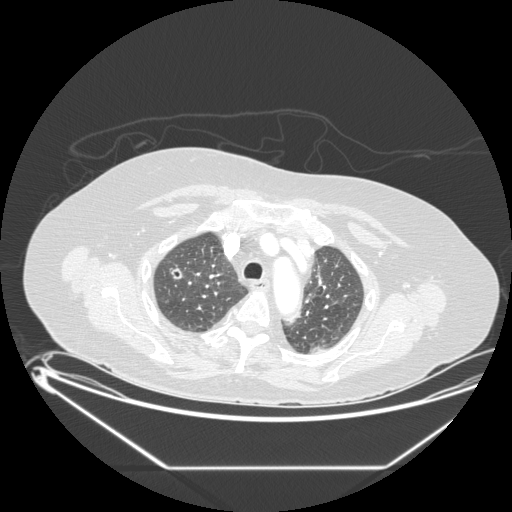
One axial slice (161 of 197, counting up from the lowest) of a chest CT acquired at 120 kVp with the STANDARD kernel; the image is 440 mm wide and the slice is 1.25 mm thick.
Pulmonary nodule, outlined by all four readers. Box on this slice left=171, top=268, right=182, bottom=279, the union of the readers' outlines on this slice; longest diameter on this slice 8.8–12.2 mm across the four outlines. Ratings across the readers, for the whole nodule: texture from 3/5 (part-solid) to 5/5 (solid) across the four readers; margin from 2/5 to 5/5 (circumscribed) across the four readers; sphericity from 4/5 to 5/5 (round) across the four readers; calcification absent from all four readers; internal structure: soft tissue (three), air (one); subtlety from 3/5 to 5/5 across the four readers; malignancy likelihood from 2/5 to 4/5 across the four readers. Scale key (1–5): texture non-solid→solid, margin indistinct→circumscribed, sphericity linear→round, subtlety extremely subtle→obvious, malignancy likelihood highly unlikely→highly suspicious of cancer. Box edges are in pixels from the top-left corner of the image.